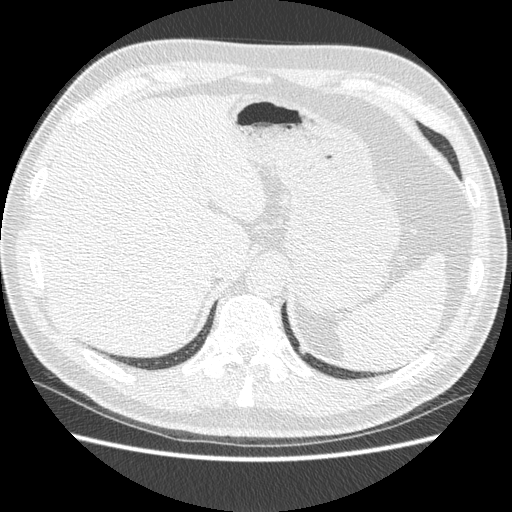
Axial chest CT slice 88 of 477 (counted from the lowest slice); 1.25 mm thick, image width 360 mm. Pulmonary nodule at left=298, top=346, right=306, bottom=356 (box = the union of the readers' outlines on this slice), outlined by all four readers; median longest diameter on this slice 6.8 mm (readers' outlines 6.5–8.2 mm). Median ratings and the readers' spread, for the whole nodule: texture 5/5 (solid) from all four readers; median margin 4/5 (readers ranged 4/5 to 5/5 (circumscribed)); median sphericity 3.5/5 (readers ranged 3/5 (ovoid) to 5/5 (round)); calcification split among the readers: solid calcification (one), non-central calcification (one), central calcification (one), absent (one); internal structure soft tissue from all four readers; median subtlety 4/5 (readers ranged 3–5); median malignancy likelihood 1.5/5 (readers ranged 1–2). Scale key (1–5): texture non-solid→solid, margin indistinct→circumscribed, sphericity linear→round, subtlety extremely subtle→obvious, malignancy likelihood highly unlikely→highly suspicious of cancer. Box edges are in pixels from the top-left corner of the image.
Scan settings: 120 kVp, STANDARD reconstruction kernel.